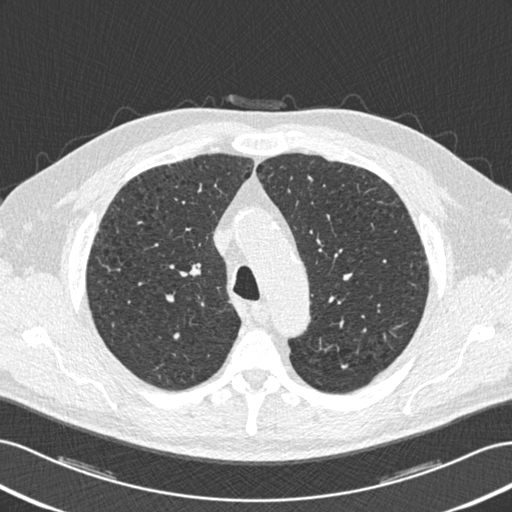
Axial slice 391 of 506 of a chest CT (slice 1 is the lowest), reconstructed with the B30f kernel at 120 kVp; 0.75 mm slice thickness and 358 mm image width.
Two pulmonary nodules on this slice, listed from the image's left to its right. (1) Pulmonary nodule outlined by one of the four readers; box left=189, top=263, right=201, bottom=276 (that reader's outline on this slice); longest diameter on this slice 10.9 mm. That reader's ratings, for the whole nodule: texture 5/5 (solid); margin 4/5; sphericity 2/5; calcification absent; internal structure soft tissue; subtlety 2/5; malignancy likelihood 3/5. (2) Pulmonary nodule outlined by two of the four readers; box left=341, top=363, right=348, bottom=369 (the union of the readers' outlines on this slice); median longest diameter on this slice 5.0 mm (readers' outlines 4.1–5.9 mm). Median ratings and the readers' spread, for the whole nodule: texture 5/5 (solid), both readers agreeing; median margin 4.5/5 (readers ranged 4/5 to 5/5 (circumscribed)); sphericity 3.5/5 at the median of two readers, spread 3/5 (ovoid) to 4/5; calcification absent from both readers; internal structure soft tissue from both readers; subtlety 4/5 at the median of two readers, spread 3–5; malignancy likelihood 3/5, both readers agreeing. Scale key (1–5): texture non-solid→solid, margin indistinct→circumscribed, sphericity linear→round, subtlety extremely subtle→obvious, malignancy likelihood highly unlikely→highly suspicious of cancer. Box edges are in pixels from the top-left corner of the image.